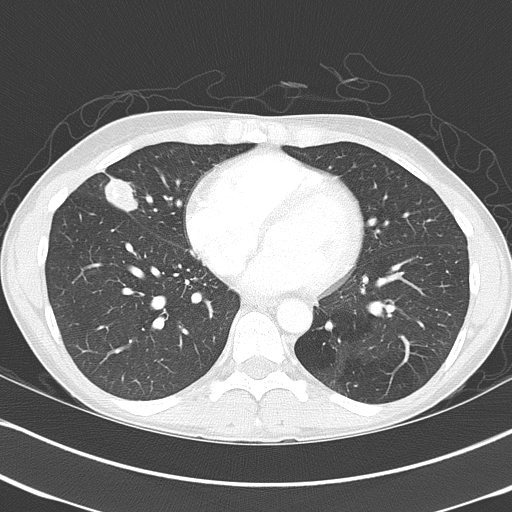
Chest CT, axial plane, 120 kVp, kernel B70f. Slice 173/368 from the bottom of the scan; thickness 2.00 mm; image width 319 mm.
Pulmonary nodule outlined by all four readers; box left=104, top=172, right=139, bottom=213 (the union of the readers' outlines on this slice); median longest diameter on this slice 25.2 mm (readers' outlines 25.1–31.4 mm). Median ratings and the readers' spread, for the whole nodule: texture 5/5 (solid) from all four readers; median margin 4/5 (readers ranged 2/5 to 5/5 (circumscribed)); sphericity 3/5 (ovoid) at the median of four readers, spread 2/5 to 3/5 (ovoid); calcification split among the readers: laminated calcification (one), absent (one), popcorn calcification (one), non-central calcification (one); internal structure soft tissue, all four readers agreeing; subtlety 5/5 from all four readers; malignancy likelihood 3/5 at the median of four readers, spread 1–5. Scale key (1–5): texture non-solid→solid, margin indistinct→circumscribed, sphericity linear→round, subtlety extremely subtle→obvious, malignancy likelihood highly unlikely→highly suspicious of cancer. Box edges are in pixels from the top-left corner of the image.